Chest CT, axial plane, 120 kVp, kernel STANDARD. Slice 237/417 from the bottom of the scan; thickness 1.25 mm; image width 360 mm.
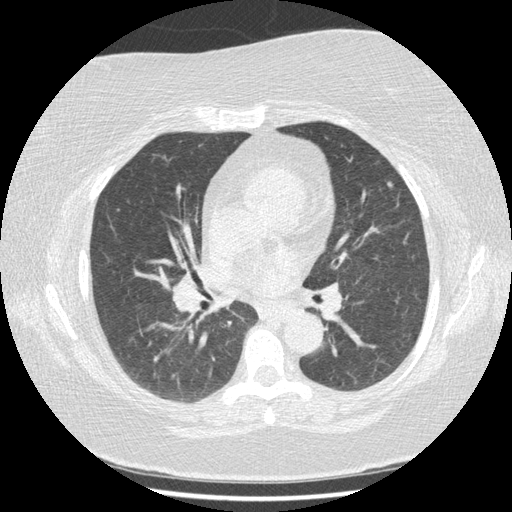
Pulmonary nodule outlined by three of the four readers; box left=386, top=180, right=395, bottom=189 (the union of the readers' outlines on this slice); median longest diameter on this slice 7.0 mm (readers' outlines 5.7–7.0 mm). Ratings, median across the readers with their spread, for the whole nodule: texture 5/5 (solid) at the median of three readers, spread 3/5 (part-solid) to 5/5 (solid); margin 3/5 at the median of three readers, spread 2/5 to 4/5; sphericity 4/5, all three readers agreeing; calcification absent from all three readers; internal structure soft tissue, all three readers agreeing; subtlety 4/5 at the median of three readers, spread 4–5; median malignancy likelihood 3/5 (readers ranged 2–3). Scale key (1–5): texture non-solid→solid, margin indistinct→circumscribed, sphericity linear→round, subtlety extremely subtle→obvious, malignancy likelihood highly unlikely→highly suspicious of cancer. Box edges are in pixels from the top-left corner of the image.